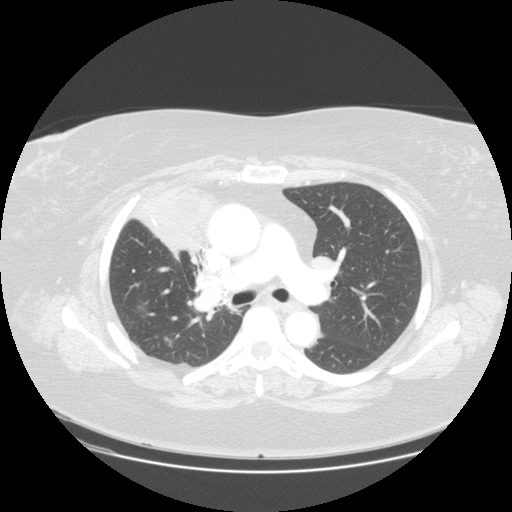
One axial slice (87 of 131, counting up from the lowest) of a chest CT acquired at 120 kVp with the STANDARD kernel; the image is 400 mm wide and the slice is 2.50 mm thick.
Pulmonary nodule at left=164, top=336, right=174, bottom=348 (box = the union of the readers' outlines on this slice), outlined by all four readers, two of them on this slice; median longest diameter on this slice 10.4 mm (readers' outlines 10.2–10.6 mm). Median ratings and the readers' spread, for the whole nodule: median texture 5/5 (solid) (readers ranged 4/5 to 5/5 (solid)); margin 4/5 at the median of four readers, spread 3/5 to 4/5; median sphericity 2/5 (readers ranged 2/5 to 5/5 (round)); calcification absent, all four readers agreeing; internal structure soft tissue from all four readers; subtlety 5/5 at the median of four readers, spread 4–5; malignancy likelihood 4.5/5 at the median of four readers, spread 4–5. Scale key (1–5): texture non-solid→solid, margin indistinct→circumscribed, sphericity linear→round, subtlety extremely subtle→obvious, malignancy likelihood highly unlikely→highly suspicious of cancer. Box edges are in pixels from the top-left corner of the image.